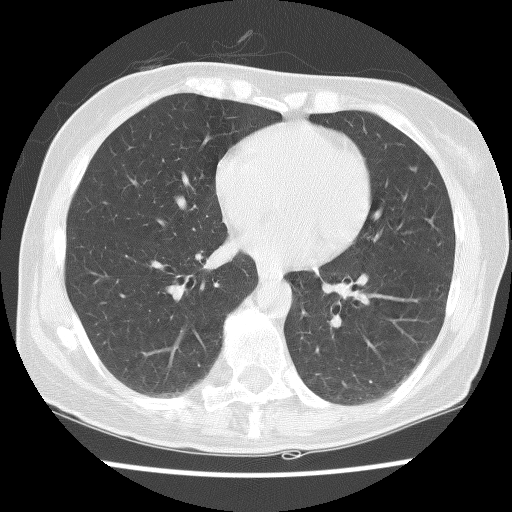
Axial slice 55 of 122 of a chest CT (slice 1 is the lowest), reconstructed with the BONE kernel at 140 kVp; 2.50 mm slice thickness and 299 mm image width.
Pulmonary nodule, outlined by one of the four readers. Box on this slice left=407, top=166, right=417, bottom=172, that reader's outline on this slice; longest diameter on this slice 6.8 mm. Ratings by that reader, for the whole nodule: texture 5/5 (solid); margin 5/5 (circumscribed); sphericity 3/5 (ovoid); calcification absent; internal structure soft tissue; subtlety 3/5; malignancy likelihood 2/5. Scale key (1–5): texture non-solid→solid, margin indistinct→circumscribed, sphericity linear→round, subtlety extremely subtle→obvious, malignancy likelihood highly unlikely→highly suspicious of cancer. Box edges are in pixels from the top-left corner of the image.